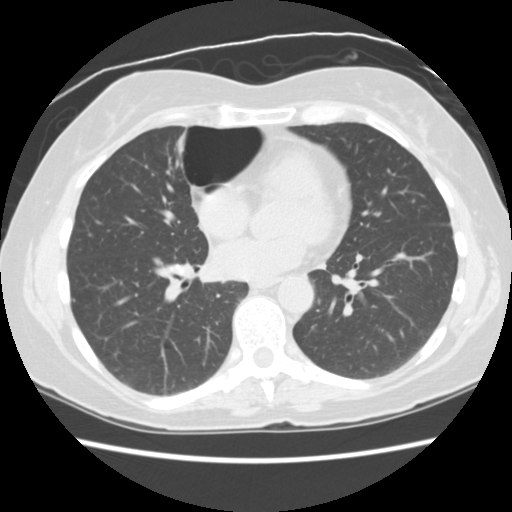
Axial chest CT slice 66 of 156 (counted from the lowest slice); tube voltage 120 kVp, convolution kernel STANDARD; slices 2.50 mm thick, image width 330 mm.
Pulmonary nodule at left=153, top=257, right=164, bottom=266 (box = the union of the readers' outlines on this slice), outlined by all four readers; longest diameter on this slice 6.3 mm on average over the four outlines (3.5–8.3 mm). Ratings, by the readers' most common answer with dissent counted, for the whole nodule: texture 5/5 (solid), all four readers agreeing; margin 5/5 (circumscribed), all four readers agreeing; sphericity split among the readers: 4/5 (two), 5/5 (round) (two); calcification solid calcification, all four readers agreeing; internal structure soft tissue from all four readers; subtlety split among the readers: 4/5 (two), 5/5 (two); malignancy likelihood 1/5 from all four readers. Scale key (1–5): texture non-solid→solid, margin indistinct→circumscribed, sphericity linear→round, subtlety extremely subtle→obvious, malignancy likelihood highly unlikely→highly suspicious of cancer. Box edges are in pixels from the top-left corner of the image.